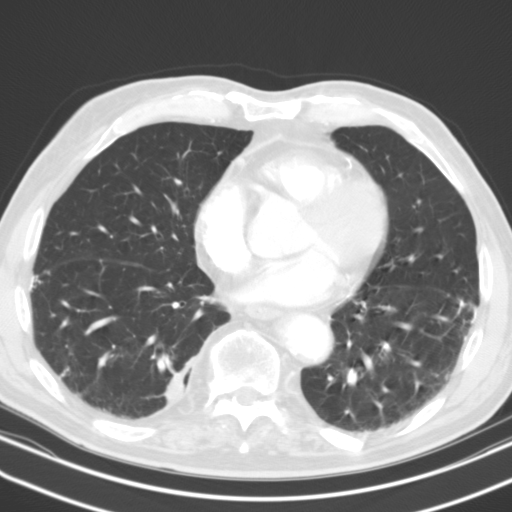
Axial chest CT slice 57 of 127 (counted from the lowest slice); 3.00 mm thick, image width 342 mm. Pulmonary nodule at left=164, top=373, right=184, bottom=403 (box = the union of the readers' outlines on this slice), outlined by two of the four readers; the two outlines give a longest diameter on this slice between 19.7 and 22.1 mm. Ratings across the readers, for the whole nodule: texture 5/5 (solid), both readers agreeing; margin 4/5, both readers agreeing; sphericity from 2/5 to 3/5 (ovoid) across the two readers; calcification absent, both readers agreeing; internal structure soft tissue from both readers; subtlety 5/5 from both readers; malignancy likelihood from 2/5 to 3/5 across the two readers. Scale key (1–5): texture non-solid→solid, margin indistinct→circumscribed, sphericity linear→round, subtlety extremely subtle→obvious, malignancy likelihood highly unlikely→highly suspicious of cancer. Box edges are in pixels from the top-left corner of the image.
Tube voltage 130 kVp; convolution kernel B31s.